Axial chest CT slice 81 of 143 (counted from the lowest slice); tube voltage 120 kVp, convolution kernel LUNG; slices 2.50 mm thick, image width 400 mm.
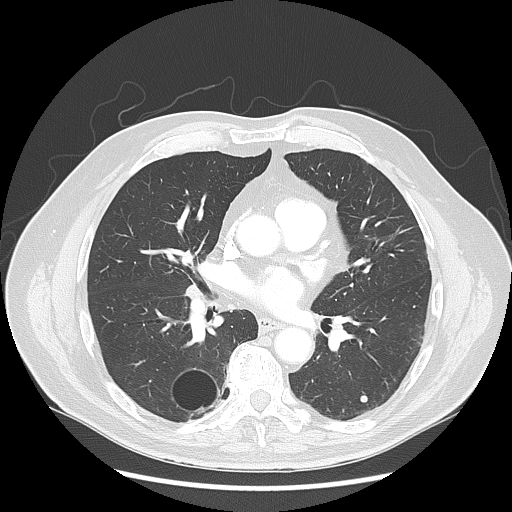
Pulmonary nodule at left=360, top=395, right=368, bottom=403 (box = the union of the readers' outlines on this slice), outlined by all four readers; median longest diameter on this slice 6.7 mm (readers' outlines 6.1–6.7 mm). Ratings, median across the readers with their spread, for the whole nodule: texture 5/5 (solid) from all four readers; median margin 5/5 (circumscribed) (readers ranged 4/5 to 5/5 (circumscribed)); median sphericity 5/5 (round) (readers ranged 4/5 to 5/5 (round)); calcification: absent (three), solid calcification (one); internal structure soft tissue from all four readers; median subtlety 4/5 (readers ranged 4–5); malignancy likelihood 2.5/5 at the median of four readers, spread 1–3. Scale key (1–5): texture non-solid→solid, margin indistinct→circumscribed, sphericity linear→round, subtlety extremely subtle→obvious, malignancy likelihood highly unlikely→highly suspicious of cancer. Box edges are in pixels from the top-left corner of the image.